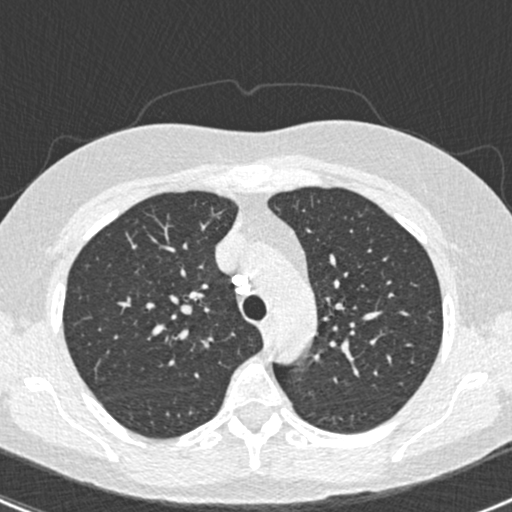
Slice 321/429 of a chest CT, counting up from the lowest; image width 300 mm, slice thickness 0.75 mm. The readers outlined no nodule of 3 mm or more on this slice.
Acquired at 120 kVp and reconstructed with the B30f kernel.